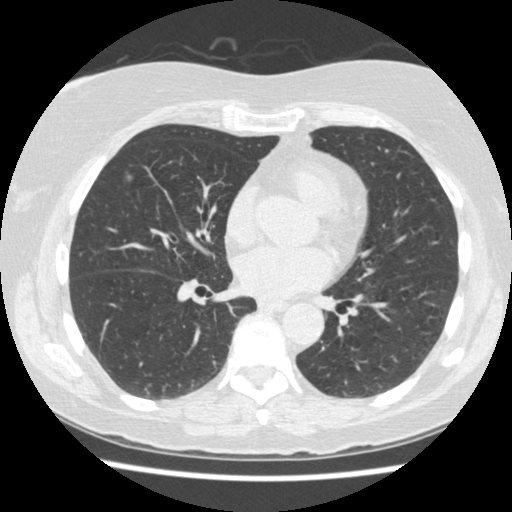
Chest CT, axial plane, 120 kVp, kernel STANDARD. Slice 222/474 from the bottom of the scan; thickness 1.25 mm; image width 320 mm.
Pulmonary nodule, outlined by all four readers. Box on this slice left=122, top=170, right=136, bottom=182, the union of the readers' outlines on this slice; longest diameter on this slice 6.3 mm on average over the four outlines (2.3–9.4 mm). The readers' prevailing ratings and who disagreed, for the whole nodule: most readers (three of four) put texture at 3/5 (part-solid), others 2/5 (one); margin 3/5 by three of four readers; the rest gave 1/5 (indistinct) (one); sphericity split among the readers: 2/5 (one), 3/5 (ovoid) (one), 4/5 (one), 5/5 (round) (one); calcification absent, all four readers agreeing; internal structure soft tissue from all four readers; subtlety 5/5 by two of four readers; the rest gave 3/5 (one), 4/5 (one); malignancy likelihood 5/5 by three of four readers; the rest gave 3/5 (one). Scale key (1–5): texture non-solid→solid, margin indistinct→circumscribed, sphericity linear→round, subtlety extremely subtle→obvious, malignancy likelihood highly unlikely→highly suspicious of cancer. Box edges are in pixels from the top-left corner of the image.